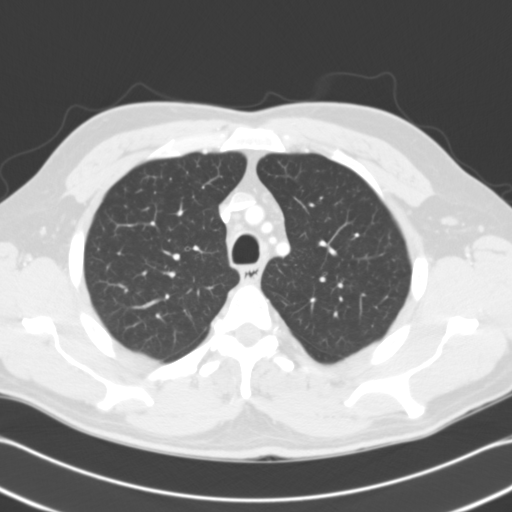
Axial slice 93 of 121 of a chest CT (slice 1 is the lowest), reconstructed with the B31f kernel at 120 kVp; 3.00 mm slice thickness and 345 mm image width.
No nodule of 3 mm or larger was outlined by any of the four readers on this slice.